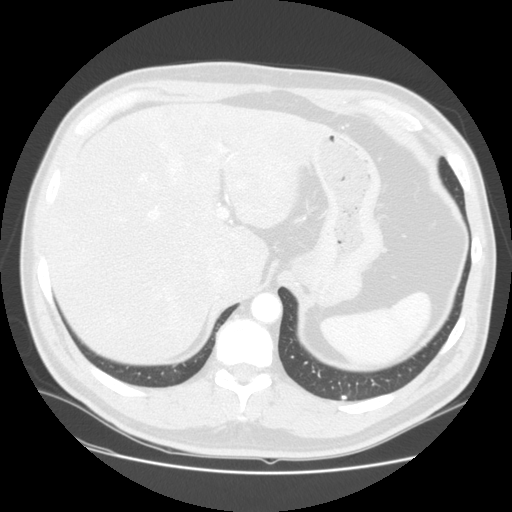
Chest CT, axial plane, 120 kVp, kernel STANDARD. Slice 43/139 from the bottom of the scan; thickness 2.50 mm; image width 380 mm.
Pulmonary nodule at left=340, top=394, right=348, bottom=400 (box = the union of the readers' outlines on this slice), outlined by all four readers; median longest diameter on this slice 4.7 mm (readers' outlines 3.3–6.1 mm). Median ratings and the readers' spread, for the whole nodule: texture 5/5 (solid) from all four readers; margin 5/5 (circumscribed) from all four readers; sphericity 4.5/5 at the median of four readers, spread 3/5 (ovoid) to 5/5 (round); calcification solid calcification from all four readers; internal structure soft tissue, all four readers agreeing; median subtlety 5/5 (readers ranged 4–5); malignancy likelihood 1/5 from all four readers. Scale key (1–5): texture non-solid→solid, margin indistinct→circumscribed, sphericity linear→round, subtlety extremely subtle→obvious, malignancy likelihood highly unlikely→highly suspicious of cancer. Box edges are in pixels from the top-left corner of the image.